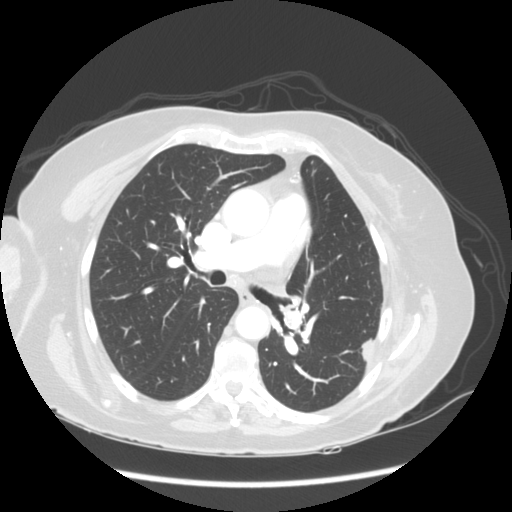
Axial chest CT slice 96 of 141 (counted from the lowest slice); tube voltage 120 kVp, convolution kernel STANDARD; slices 2.50 mm thick, image width 360 mm.
Pulmonary nodule at left=361, top=337, right=375, bottom=366 (box = the union of the readers' outlines on this slice), outlined by all four readers; median longest diameter on this slice 17.7 mm (readers' outlines 16.1–21.0 mm). Ratings, median across the readers with their spread, for the whole nodule: texture 5/5 (solid), all four readers agreeing; median margin 4/5 (readers ranged 3/5 to 4/5); sphericity 3/5 (ovoid) at the median of four readers, spread 2/5 to 4/5; calcification absent, all four readers agreeing; internal structure soft tissue, all four readers agreeing; median subtlety 5/5 (readers ranged 4–5); malignancy likelihood 4/5 at the median of four readers, spread 3–5. Scale key (1–5): texture non-solid→solid, margin indistinct→circumscribed, sphericity linear→round, subtlety extremely subtle→obvious, malignancy likelihood highly unlikely→highly suspicious of cancer. Box edges are in pixels from the top-left corner of the image.